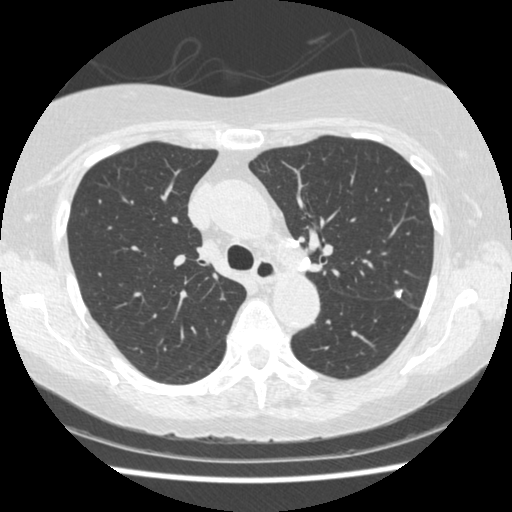
One axial slice (298 of 458, counting up from the lowest) of a chest CT acquired at 120 kVp with the STANDARD kernel; the image is 320 mm wide and the slice is 1.25 mm thick.
Two pulmonary nodules are outlined on this slice; from the image's left to its right: (1) Pulmonary nodule at left=299, top=257, right=311, bottom=272 (box = that reader's outline on this slice), outlined by one of the four readers; longest diameter on this slice 10.6 mm. Ratings by that reader, for the whole nodule: texture 5/5 (solid); margin 5/5 (circumscribed); sphericity 5/5 (round); calcification solid calcification; internal structure soft tissue; subtlety 4/5; malignancy likelihood 1/5. (2) Pulmonary nodule, outlined by all four readers. Box on this slice left=394, top=289, right=403, bottom=298, the union of the readers' outlines on this slice; the four outlines give a longest diameter on this slice between 4.2 and 6.2 mm. Ratings across the readers, for the whole nodule: texture from 4/5 to 5/5 (solid) across the four readers; margin from 4/5 to 5/5 (circumscribed) across the four readers; sphericity from 3/5 (ovoid) to 4/5 across the four readers; calcification: solid calcification (two), central calcification (one), absent (one); internal structure soft tissue from all four readers; subtlety rated between 4 and 5 out of 5 by the four readers; malignancy likelihood rated between 1 and 3 out of 5 by the four readers. Scale key (1–5): texture non-solid→solid, margin indistinct→circumscribed, sphericity linear→round, subtlety extremely subtle→obvious, malignancy likelihood highly unlikely→highly suspicious of cancer. Box edges are in pixels from the top-left corner of the image.